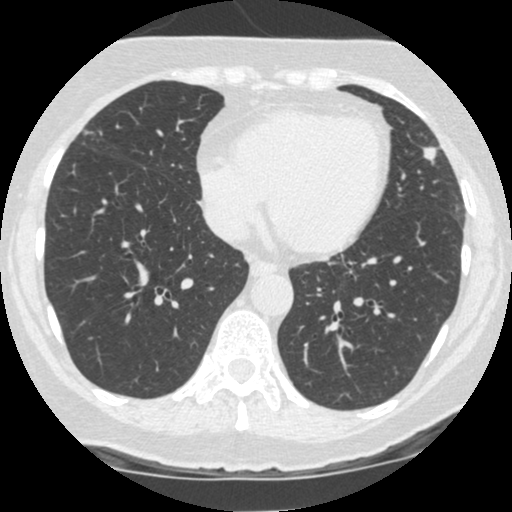
Chest CT, axial plane, 120 kVp, kernel STANDARD. Slice 161/481 from the bottom of the scan; thickness 1.25 mm; image width 300 mm.
Pulmonary nodule, outlined by all four readers. Box on this slice left=423, top=147, right=437, bottom=163, the union of the readers' outlines on this slice; median longest diameter on this slice 9.8 mm (readers' outlines 8.7–10.2 mm). Median ratings and the readers' spread, for the whole nodule: texture 5/5 (solid), all four readers agreeing; margin 5/5 (circumscribed) at the median of four readers, spread 4/5 to 5/5 (circumscribed); median sphericity 4/5 (readers ranged 4/5 to 5/5 (round)); calcification absent from all four readers; internal structure soft tissue from all four readers; subtlety 5/5 at the median of four readers, spread 4–5; median malignancy likelihood 3.5/5 (readers ranged 2–5). Scale key (1–5): texture non-solid→solid, margin indistinct→circumscribed, sphericity linear→round, subtlety extremely subtle→obvious, malignancy likelihood highly unlikely→highly suspicious of cancer. Box edges are in pixels from the top-left corner of the image.